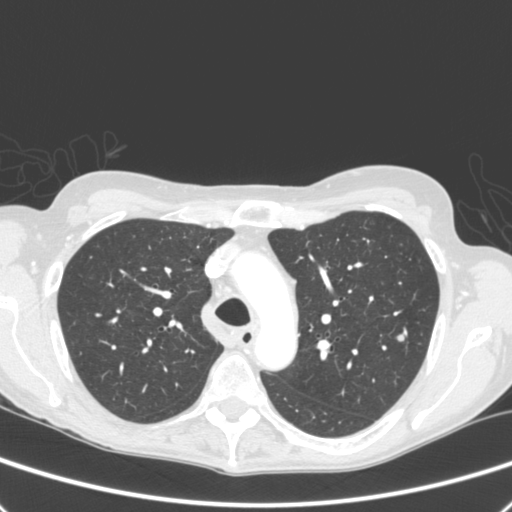
Axial slice 269 of 392 of a chest CT (slice 1 is the lowest), reconstructed with the C kernel at 120 kVp; 1.50 mm slice thickness and 327 mm image width.
Pulmonary nodule at left=396, top=334, right=404, bottom=342 (box = the union of the readers' outlines on this slice), outlined by all four readers; median longest diameter on this slice 5.5 mm (readers' outlines 4.6–6.0 mm). Ratings, median across the readers with their spread, for the whole nodule: texture 5/5 (solid), all four readers agreeing; margin 4.5/5 at the median of four readers, spread 4/5 to 5/5 (circumscribed); median sphericity 4.5/5 (readers ranged 4/5 to 5/5 (round)); calcification absent from all four readers; internal structure soft tissue from all four readers; subtlety 4.5/5 at the median of four readers, spread 2–5; median malignancy likelihood 3/5 (readers ranged 2–4). Scale key (1–5): texture non-solid→solid, margin indistinct→circumscribed, sphericity linear→round, subtlety extremely subtle→obvious, malignancy likelihood highly unlikely→highly suspicious of cancer. Box edges are in pixels from the top-left corner of the image.